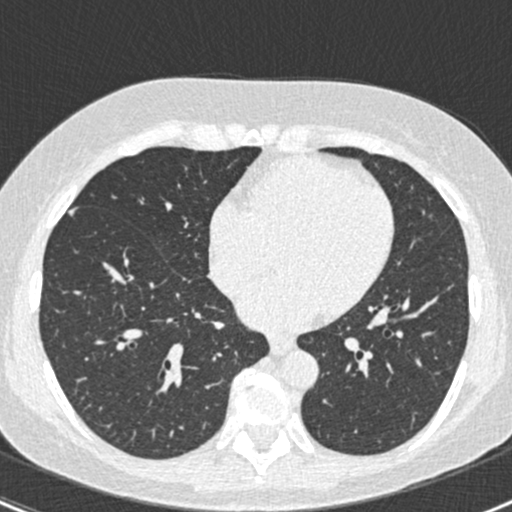
This is axial slice 198 of 429 (slice 1 is the lowest) of a chest CT; the image is 300 mm wide and the slice is 0.75 mm thick. Pulmonary nodule at left=67, top=206, right=79, bottom=217 (box = the union of the readers' outlines on this slice), outlined by three of the four readers; median longest diameter on this slice 7.5 mm (readers' outlines 7.1–8.0 mm). Median ratings and the readers' spread, for the whole nodule: texture 5/5 (solid) from all three readers; median margin 4/5 (readers ranged 4/5 to 5/5 (circumscribed)); sphericity 3/5 (ovoid) at the median of three readers, spread 2/5 to 3/5 (ovoid); calcification absent from all three readers; internal structure soft tissue, all three readers agreeing; subtlety 5/5, all three readers agreeing; malignancy likelihood 4/5 at the median of three readers, spread 2–4. Scale key (1–5): texture non-solid→solid, margin indistinct→circumscribed, sphericity linear→round, subtlety extremely subtle→obvious, malignancy likelihood highly unlikely→highly suspicious of cancer. Box edges are in pixels from the top-left corner of the image.
Scan settings: 120 kVp, B30f reconstruction kernel.